Axial chest CT slice 60 of 162 (counted from the lowest slice); tube voltage 120 kVp, convolution kernel BONE; slices 1.25 mm thick, image width 360 mm.
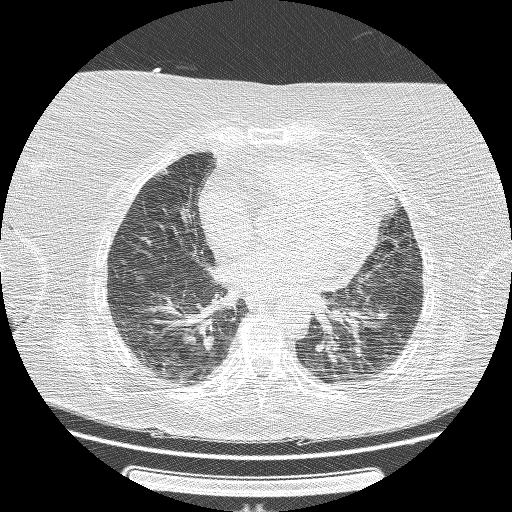
Pulmonary nodule, outlined by all four readers, one of them on this slice. Box on this slice left=157, top=170, right=168, bottom=177, the one reader's outline on this slice; longest diameter on this slice 8.8 mm. Ratings across the readers, for the whole nodule: texture 5/5 (solid), all four readers agreeing; margin 4/5, all four readers agreeing; sphericity from 3/5 (ovoid) to 4/5 across the four readers; calcification: absent (three), solid calcification (one); internal structure soft tissue, all four readers agreeing; subtlety 4–5/5 (the readers disagree); malignancy likelihood 1–3/5 (the readers disagree). Scale key (1–5): texture non-solid→solid, margin indistinct→circumscribed, sphericity linear→round, subtlety extremely subtle→obvious, malignancy likelihood highly unlikely→highly suspicious of cancer. Box edges are in pixels from the top-left corner of the image.